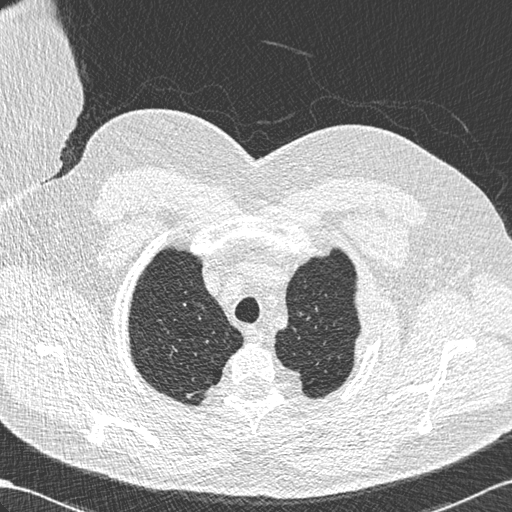
One axial slice (536 of 636, counting up from the lowest) of a chest CT acquired at 120 kVp with the B30f kernel; the image is 353 mm wide and the slice is 0.60 mm thick.
Pulmonary nodule, outlined by one of the four readers. Box on this slice left=185, top=394, right=192, bottom=399, that reader's outline on this slice; longest diameter on this slice 5.9 mm. That reader's ratings, for the whole nodule: texture 4/5; margin 5/5 (circumscribed); sphericity 3/5 (ovoid); calcification absent; internal structure soft tissue; subtlety 5/5; malignancy likelihood 3/5. Scale key (1–5): texture non-solid→solid, margin indistinct→circumscribed, sphericity linear→round, subtlety extremely subtle→obvious, malignancy likelihood highly unlikely→highly suspicious of cancer. Box edges are in pixels from the top-left corner of the image.